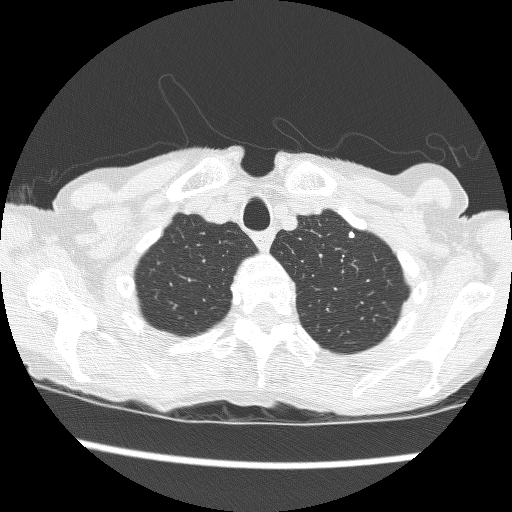
Axial chest CT slice 211 of 240 (counted from the lowest slice); tube voltage 120 kVp, convolution kernel BONE; slices 1.25 mm thick, image width 290 mm.
Pulmonary nodule at left=348, top=231, right=355, bottom=239 (box = the union of the readers' outlines on this slice), outlined by all four readers; longest diameter on this slice 4.1–5.2 mm across the four outlines. Ratings across the readers, for the whole nodule: texture 5/5 (solid) from all four readers; margin 5/5 (circumscribed), all four readers agreeing; sphericity from 3/5 (ovoid) to 5/5 (round) across the four readers; calcification: solid calcification (three), absent (one); internal structure soft tissue from all four readers; subtlety from 3/5 to 5/5 across the four readers; malignancy likelihood from 1/5 to 4/5 across the four readers. Scale key (1–5): texture non-solid→solid, margin indistinct→circumscribed, sphericity linear→round, subtlety extremely subtle→obvious, malignancy likelihood highly unlikely→highly suspicious of cancer. Box edges are in pixels from the top-left corner of the image.